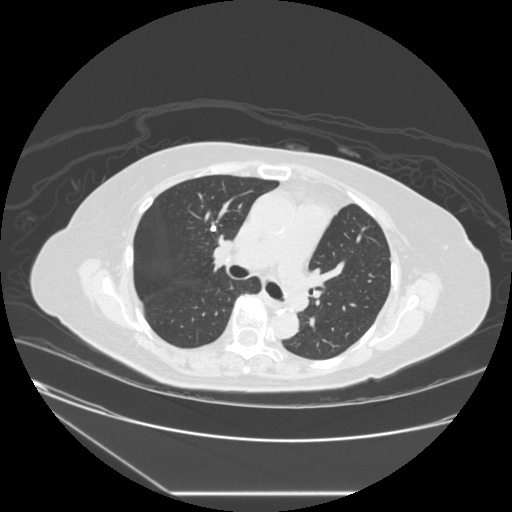
This is axial slice 163 of 241 (slice 1 is the lowest) of a chest CT; the image is 396 mm wide and the slice is 1.25 mm thick. Pulmonary nodule outlined by three of the four readers; box left=209, top=225, right=217, bottom=232 (the union of the readers' outlines on this slice); median longest diameter on this slice 6.2 mm (readers' outlines 5.9–6.6 mm). Ratings, median across the readers with their spread, for the whole nodule: texture 5/5 (solid) from all three readers; margin 5/5 (circumscribed), all three readers agreeing; median sphericity 3/5 (ovoid) (readers ranged 3/5 (ovoid) to 5/5 (round)); calcification: solid calcification (two), central calcification (one); internal structure soft tissue from all three readers; subtlety 5/5 at the median of three readers, spread 4–5; malignancy likelihood 1/5, all three readers agreeing. Scale key (1–5): texture non-solid→solid, margin indistinct→circumscribed, sphericity linear→round, subtlety extremely subtle→obvious, malignancy likelihood highly unlikely→highly suspicious of cancer. Box edges are in pixels from the top-left corner of the image.
Tube voltage 120 kVp; convolution kernel STANDARD.